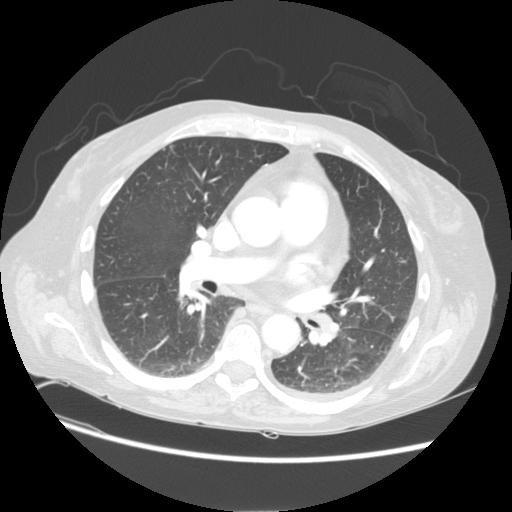
Chest CT, axial plane, 120 kVp, kernel STANDARD. Slice 68/113 from the bottom of the scan; thickness 2.50 mm; image width 380 mm.
The readers outlined no nodule of 3 mm or more on this slice.